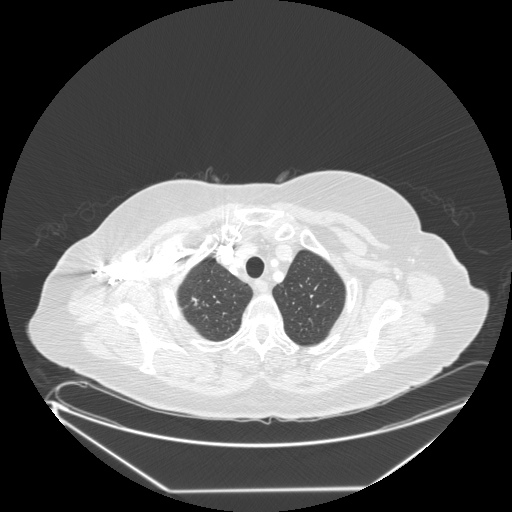
Slice 225/265 of a chest CT, counting up from the lowest; image width 483 mm, slice thickness 1.25 mm. Pulmonary nodule outlined by one of the four readers; box left=192, top=297, right=198, bottom=306 (that reader's outline on this slice); longest diameter on this slice 9.7 mm. Ratings by that reader, for the whole nodule: texture 5/5 (solid); margin 3/5; sphericity 2/5; calcification absent; internal structure soft tissue; subtlety 2/5; malignancy likelihood 2/5. Scale key (1–5): texture non-solid→solid, margin indistinct→circumscribed, sphericity linear→round, subtlety extremely subtle→obvious, malignancy likelihood highly unlikely→highly suspicious of cancer. Box edges are in pixels from the top-left corner of the image.
Scan settings: 120 kVp, STANDARD reconstruction kernel.